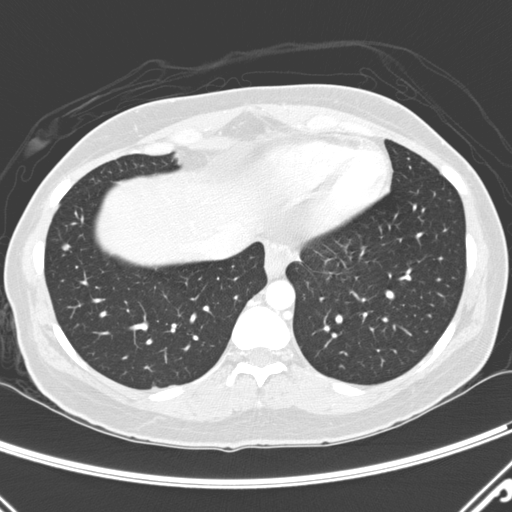
Axial chest CT slice 81 of 290 (counted from the lowest slice); tube voltage 120 kVp, convolution kernel D; slices 2.00 mm thick, image width 332 mm.
Pulmonary nodule outlined by two of the four readers; box left=61, top=244, right=71, bottom=251 (the union of the readers' outlines on this slice); median longest diameter on this slice 6.5 mm (readers' outlines 6.5 mm). Ratings, median across the readers with their spread, for the whole nodule: texture 5/5 (solid), both readers agreeing; margin 5/5 (circumscribed) from both readers; sphericity 4.5/5 at the median of two readers, spread 4/5 to 5/5 (round); calcification absent from both readers; internal structure soft tissue, both readers agreeing; median subtlety 4.5/5 (readers ranged 4–5); malignancy likelihood 3/5, both readers agreeing. Scale key (1–5): texture non-solid→solid, margin indistinct→circumscribed, sphericity linear→round, subtlety extremely subtle→obvious, malignancy likelihood highly unlikely→highly suspicious of cancer. Box edges are in pixels from the top-left corner of the image.